Axial chest CT slice 151 of 263 (counted from the lowest slice); tube voltage 120 kVp, convolution kernel B; slices 2.00 mm thick, image width 340 mm.
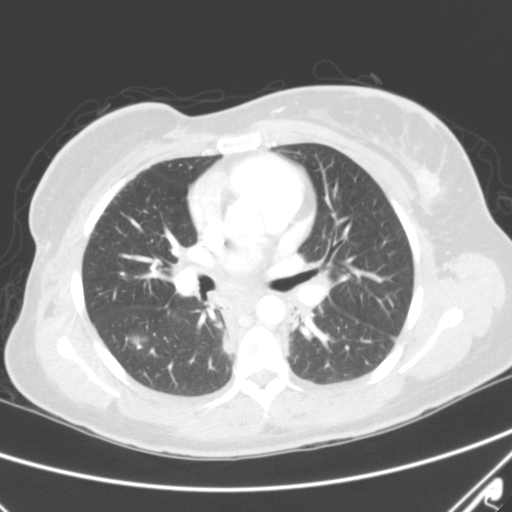
Pulmonary nodule at left=129, top=333, right=149, bottom=344 (box = the union of the readers' outlines on this slice), outlined two times (the source holds three more outlines, not used); the two outlines give a longest diameter on this slice between 11.6 and 13.7 mm. The readers' ratings, as ranges where they differ, for the whole nodule: texture from 1/5 (non-solid) to 3/5 (part-solid) across the two readers; margin from 2/5 to 3/5 across the two readers; sphericity from 3/5 (ovoid) to 4/5 across the two readers; calcification absent from both readers; internal structure soft tissue from both readers; subtlety 3/5, both readers agreeing; malignancy likelihood 2–4/5 (the readers disagree). Scale key (1–5): texture non-solid→solid, margin indistinct→circumscribed, sphericity linear→round, subtlety extremely subtle→obvious, malignancy likelihood highly unlikely→highly suspicious of cancer. Box edges are in pixels from the top-left corner of the image.